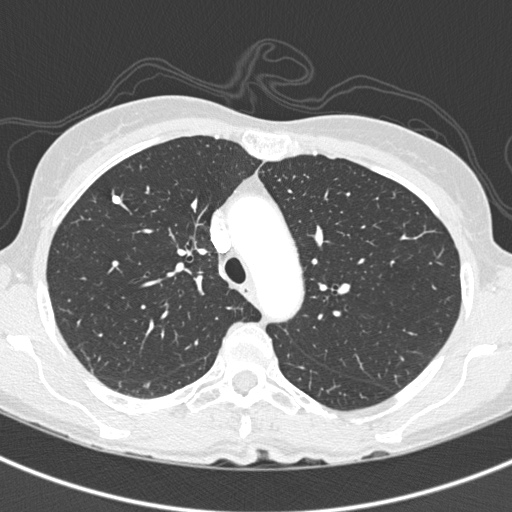
Axial chest CT slice 279 of 375 (counted from the lowest slice); tube voltage 120 kVp, convolution kernel B45f; slices 1.00 mm thick, image width 300 mm.
Pulmonary nodule, outlined by three of the four readers. Box on this slice left=111, top=194, right=122, bottom=206, the union of the readers' outlines on this slice; longest diameter on this slice 6.5 mm on average over the three outlines (5.5–7.6 mm). Ratings, by the readers' most common answer with dissent counted, for the whole nodule: texture 5/5 (solid) from all three readers; margin 5/5 (circumscribed) from all three readers; sphericity 4/5 by two of three readers; the rest gave 3/5 (ovoid) (one); calcification solid calcification, all three readers agreeing; internal structure soft tissue, all three readers agreeing; most readers (two of three) put subtlety at 5/5, others 3/5 (one); malignancy likelihood 1/5, all three readers agreeing. Scale key (1–5): texture non-solid→solid, margin indistinct→circumscribed, sphericity linear→round, subtlety extremely subtle→obvious, malignancy likelihood highly unlikely→highly suspicious of cancer. Box edges are in pixels from the top-left corner of the image.